One axial slice (135 of 245, counting up from the lowest) of a chest CT acquired at 120 kVp with the STANDARD kernel; the image is 374 mm wide and the slice is 1.25 mm thick.
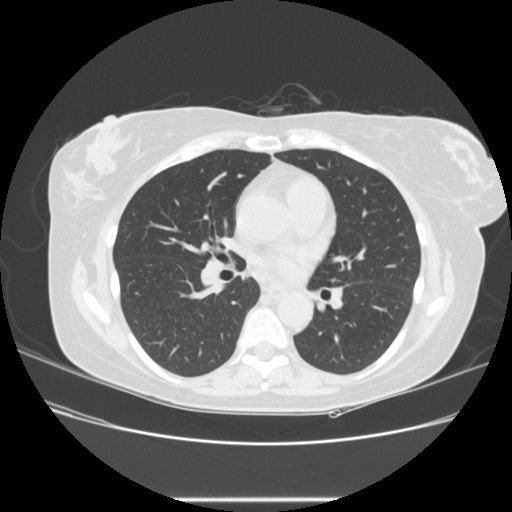
The readers outlined no nodule of 3 mm or more on this slice.